One axial slice (228 of 426, counting up from the lowest) of a chest CT acquired at 120 kVp with the STANDARD kernel; the image is 380 mm wide and the slice is 1.25 mm thick.
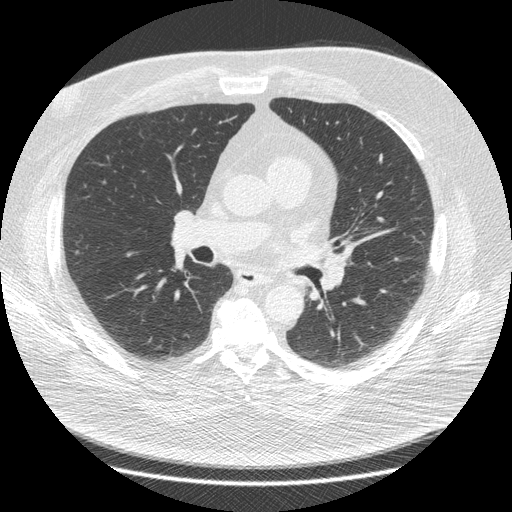
Pulmonary nodule outlined by two of the four readers; box left=127, top=252, right=134, bottom=257 (the union of the readers' outlines on this slice); longest diameter on this slice 6.1 mm on average over the two outlines (5.8–6.4 mm). The readers' prevailing ratings and who disagreed, for the whole nodule: texture 5/5 (solid) from both readers; margin split among the readers: 4/5 (one), 5/5 (circumscribed) (one); sphericity 3/5 (ovoid) from both readers; calcification absent, both readers agreeing; internal structure soft tissue from both readers; subtlety 3/5 from both readers; malignancy likelihood 2/5, both readers agreeing. Scale key (1–5): texture non-solid→solid, margin indistinct→circumscribed, sphericity linear→round, subtlety extremely subtle→obvious, malignancy likelihood highly unlikely→highly suspicious of cancer. Box edges are in pixels from the top-left corner of the image.